One axial slice (212 of 267, counting up from the lowest) of a chest CT acquired at 120 kVp with the BONE kernel; the image is 305 mm wide and the slice is 1.25 mm thick.
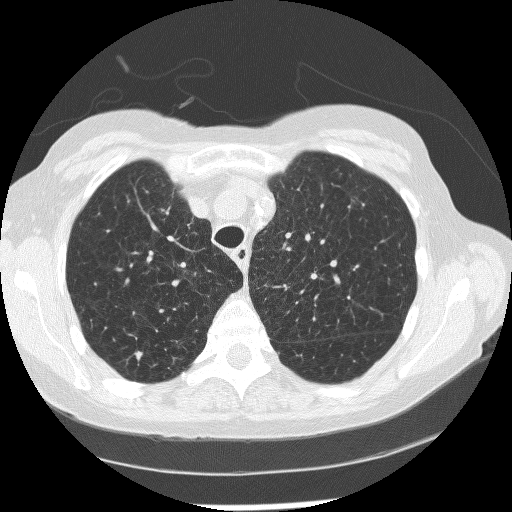
Pulmonary nodule at left=133, top=350, right=143, bottom=363 (box = the union of the readers' outlines on this slice), outlined by all four readers; longest diameter on this slice 6.5 mm on average over the four outlines (4.9–7.7 mm). Ratings, by the readers' most common answer with dissent counted, for the whole nodule: most readers (three of four) put texture at 5/5 (solid), others 4/5 (one); most readers (three of four) put margin at 4/5, others 3/5 (one); most readers (three of four) put sphericity at 3/5 (ovoid), others 2/5 (one); calcification absent from all four readers; internal structure soft tissue from all four readers; subtlety 5/5 by two of four readers; the rest gave 3/5 (one), 4/5 (one); malignancy likelihood 3/5 by three of four readers; the rest gave 4/5 (one). Scale key (1–5): texture non-solid→solid, margin indistinct→circumscribed, sphericity linear→round, subtlety extremely subtle→obvious, malignancy likelihood highly unlikely→highly suspicious of cancer. Box edges are in pixels from the top-left corner of the image.